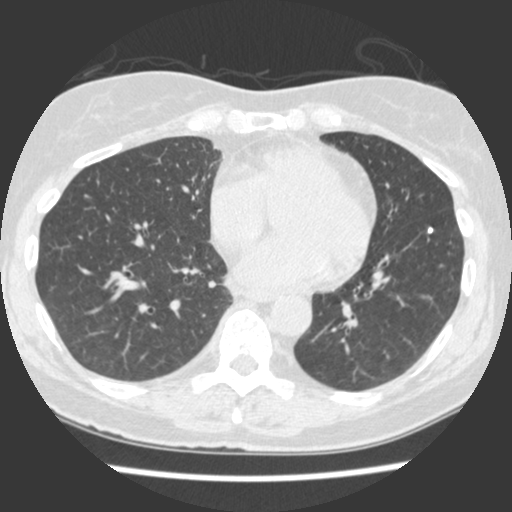
Axial chest CT slice 142 of 429 (counted from the lowest slice); tube voltage 120 kVp, convolution kernel STANDARD; slices 1.25 mm thick, image width 300 mm.
Pulmonary nodule at left=427, top=226, right=434, bottom=235 (box = the union of the readers' outlines on this slice), outlined by all four readers; median longest diameter on this slice 4.6 mm (readers' outlines 2.9–4.8 mm). Ratings, median across the readers with their spread, for the whole nodule: texture 5/5 (solid) from all four readers; margin 5/5 (circumscribed) from all four readers; sphericity 4.5/5 at the median of four readers, spread 3/5 (ovoid) to 5/5 (round); calcification solid calcification from all four readers; internal structure soft tissue from all four readers; subtlety 4.5/5 at the median of four readers, spread 4–5; malignancy likelihood 1/5, all four readers agreeing. Scale key (1–5): texture non-solid→solid, margin indistinct→circumscribed, sphericity linear→round, subtlety extremely subtle→obvious, malignancy likelihood highly unlikely→highly suspicious of cancer. Box edges are in pixels from the top-left corner of the image.